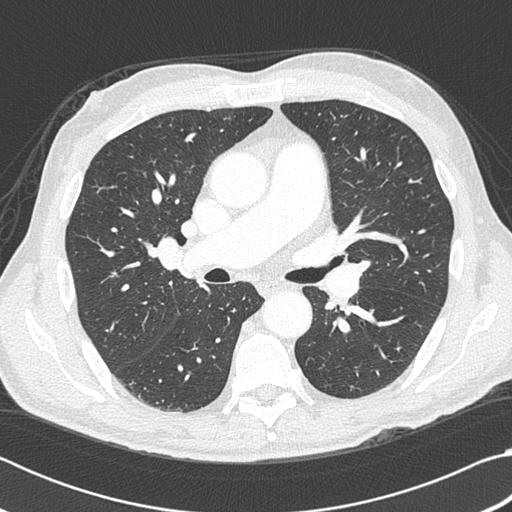
One axial slice (237 of 383, counting up from the lowest) of a chest CT acquired at 120 kVp with the B45f kernel; the image is 340 mm wide and the slice is 1.00 mm thick.
None of the four readers outlined a nodule of 3 mm or more on this slice.